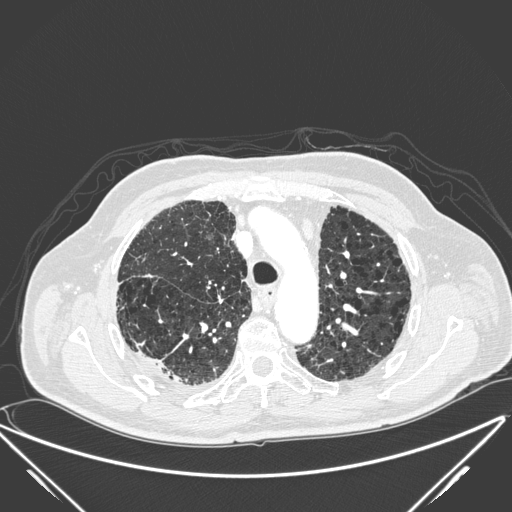
Axial slice 172 of 278 of a chest CT (slice 1 is the lowest), reconstructed with the D kernel at 120 kVp; 1.00 mm slice thickness and 416 mm image width.
The readers outlined no nodule of 3 mm or more on this slice.